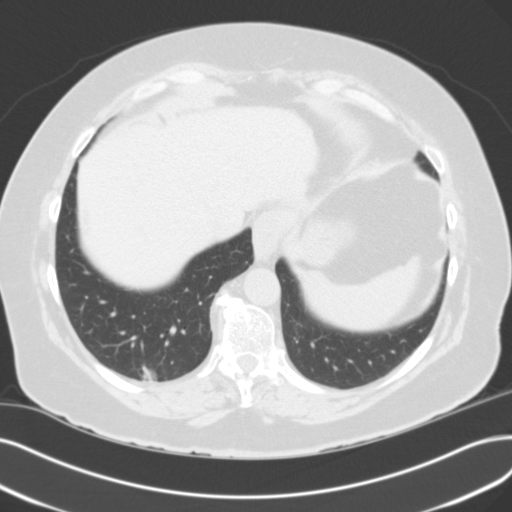
Axial chest CT slice 39 of 112 (counted from the lowest slice); tube voltage 120 kVp, convolution kernel B31f; slices 3.00 mm thick, image width 364 mm.
Pulmonary nodule, outlined by all four readers. Box on this slice left=141, top=363, right=158, bottom=381, the union of the readers' outlines on this slice; longest diameter on this slice 13.2 mm on average over the four outlines (12.1–15.7 mm). Ratings, by the readers' most common answer with dissent counted, for the whole nodule: texture 5/5 (solid) by two of four readers; the rest gave 3/5 (part-solid) (one), 4/5 (one); margin 5/5 (circumscribed) by two of four readers; the rest gave 3/5 (one), 4/5 (one); most readers (three of four) put sphericity at 5/5 (round), others 3/5 (ovoid) (one); calcification absent from all four readers; internal structure soft tissue, all four readers agreeing; subtlety 5/5, all four readers agreeing; malignancy likelihood 5/5 by two of four readers; the rest gave 2/5 (one), 3/5 (one). Scale key (1–5): texture non-solid→solid, margin indistinct→circumscribed, sphericity linear→round, subtlety extremely subtle→obvious, malignancy likelihood highly unlikely→highly suspicious of cancer. Box edges are in pixels from the top-left corner of the image.